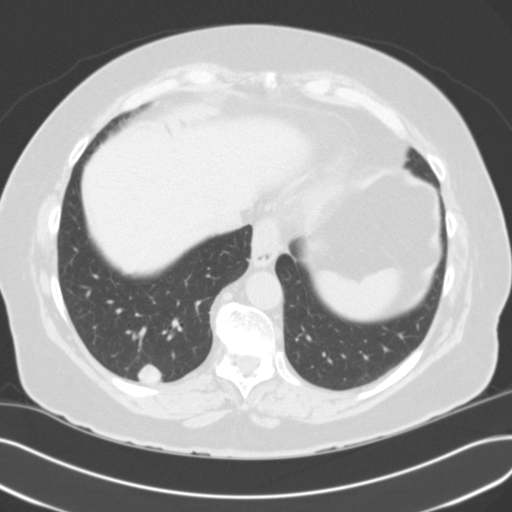
Axial chest CT slice 41 of 112 (counted from the lowest slice); 3.00 mm thick, image width 364 mm. Pulmonary nodule, outlined by all four readers. Box on this slice left=138, top=364, right=161, bottom=386, the union of the readers' outlines on this slice; longest diameter on this slice 16.0–18.1 mm across the four outlines. Ratings across the readers, for the whole nodule: texture from 3/5 (part-solid) to 5/5 (solid) across the four readers; margin from 3/5 to 5/5 (circumscribed) across the four readers; sphericity from 3/5 (ovoid) to 5/5 (round) across the four readers; calcification absent, all four readers agreeing; internal structure soft tissue from all four readers; subtlety 5/5 from all four readers; malignancy likelihood from 2/5 to 5/5 across the four readers. Scale key (1–5): texture non-solid→solid, margin indistinct→circumscribed, sphericity linear→round, subtlety extremely subtle→obvious, malignancy likelihood highly unlikely→highly suspicious of cancer. Box edges are in pixels from the top-left corner of the image.
Tube voltage 120 kVp; convolution kernel B31f.